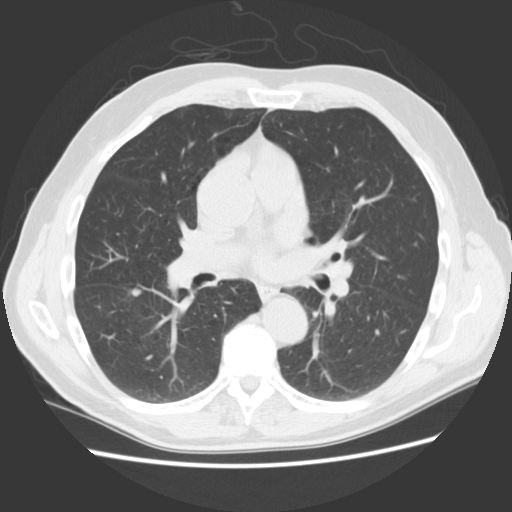
Axial slice 86 of 157 of a chest CT (slice 1 is the lowest), reconstructed with the STANDARD kernel at 120 kVp; 2.50 mm slice thickness and 360 mm image width.
Pulmonary nodule, outlined by all four readers. Box on this slice left=130, top=288, right=142, bottom=298, the union of the readers' outlines on this slice; median longest diameter on this slice 7.7 mm (readers' outlines 4.5–8.2 mm). Ratings, median across the readers with their spread, for the whole nodule: texture 5/5 (solid) from all four readers; median margin 4.5/5 (readers ranged 4/5 to 5/5 (circumscribed)); median sphericity 4/5 (readers ranged 3/5 (ovoid) to 4/5); calcification absent, all four readers agreeing; internal structure soft tissue, all four readers agreeing; subtlety 4.5/5 at the median of four readers, spread 2–5; malignancy likelihood 2.5/5 at the median of four readers, spread 1–3. Scale key (1–5): texture non-solid→solid, margin indistinct→circumscribed, sphericity linear→round, subtlety extremely subtle→obvious, malignancy likelihood highly unlikely→highly suspicious of cancer. Box edges are in pixels from the top-left corner of the image.